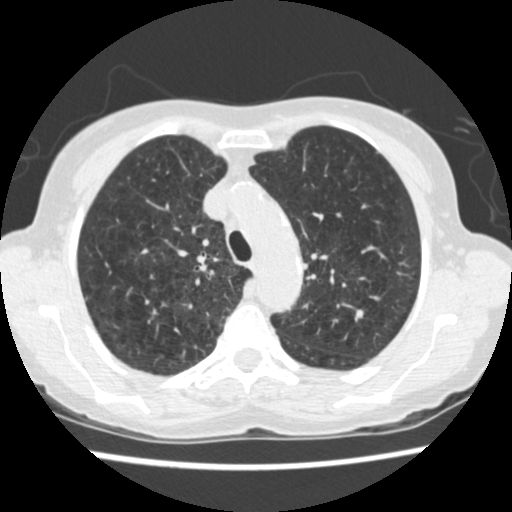
Axial slice 401 of 541 of a chest CT (slice 1 is the lowest), reconstructed with the STANDARD kernel at 120 kVp; 1.25 mm slice thickness and 300 mm image width.
Pulmonary nodule outlined by two of the four readers; box left=356, top=310, right=364, bottom=319 (the union of the readers' outlines on this slice); longest diameter on this slice 5.0 mm on average over the two outlines (4.3–5.8 mm). Ratings, by the readers' most common answer with dissent counted, for the whole nodule: texture 5/5 (solid), both readers agreeing; margin 5/5 (circumscribed) from both readers; sphericity split among the readers: 3/5 (ovoid) (one), 5/5 (round) (one); calcification split among the readers: absent (one), solid calcification (one); internal structure soft tissue, both readers agreeing; subtlety split among the readers: 2/5 (one), 5/5 (one); malignancy likelihood split among the readers: 1/5 (one), 3/5 (one). Scale key (1–5): texture non-solid→solid, margin indistinct→circumscribed, sphericity linear→round, subtlety extremely subtle→obvious, malignancy likelihood highly unlikely→highly suspicious of cancer. Box edges are in pixels from the top-left corner of the image.